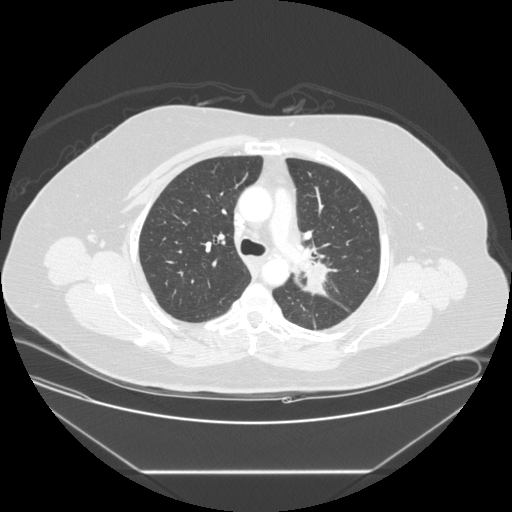
This is axial slice 160 of 225 (slice 1 is the lowest) of a chest CT; the image is 424 mm wide and the slice is 1.25 mm thick. Pulmonary nodule outlined by one of the four readers; box left=305, top=262, right=336, bottom=296 (that reader's outline on this slice); longest diameter on this slice 30.6 mm. Ratings by that reader, for the whole nodule: texture 5/5 (solid); margin 2/5; sphericity 3/5 (ovoid); calcification absent; internal structure soft tissue; subtlety 5/5; malignancy likelihood 5/5. Scale key (1–5): texture non-solid→solid, margin indistinct→circumscribed, sphericity linear→round, subtlety extremely subtle→obvious, malignancy likelihood highly unlikely→highly suspicious of cancer. Box edges are in pixels from the top-left corner of the image.
Acquired at 120 kVp and reconstructed with the STANDARD kernel.